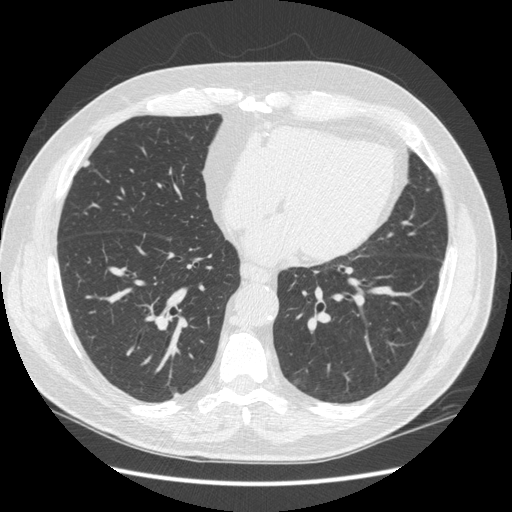
Axial slice 182 of 462 of a chest CT (slice 1 is the lowest), reconstructed with the STANDARD kernel at 120 kVp; 1.25 mm slice thickness and 380 mm image width.
Pulmonary nodule at left=83, top=162, right=90, bottom=168 (box = the union of the readers' outlines on this slice), outlined by all four readers; longest diameter on this slice 5.2–6.4 mm across the four outlines. Ratings across the readers, for the whole nodule: texture 5/5 (solid), all four readers agreeing; margin from 4/5 to 5/5 (circumscribed) across the four readers; sphericity from 2/5 to 5/5 (round) across the four readers; calcification absent, all four readers agreeing; internal structure soft tissue, all four readers agreeing; subtlety rated between 3 and 4 out of 5 by the four readers; malignancy likelihood 1–3/5 (the readers disagree). Scale key (1–5): texture non-solid→solid, margin indistinct→circumscribed, sphericity linear→round, subtlety extremely subtle→obvious, malignancy likelihood highly unlikely→highly suspicious of cancer. Box edges are in pixels from the top-left corner of the image.